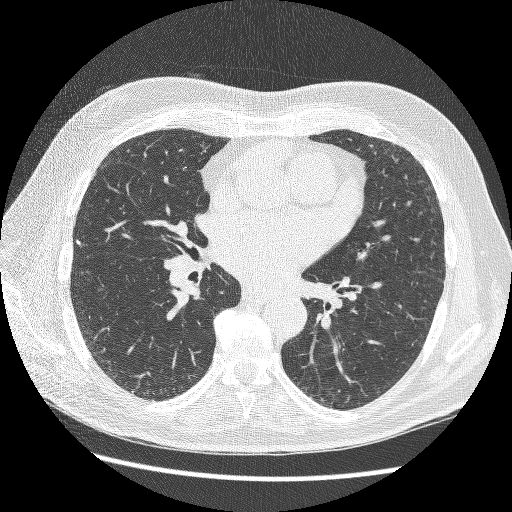
Axial chest CT slice 137 of 264 (counted from the lowest slice); tube voltage 120 kVp, convolution kernel BONE; slices 1.25 mm thick, image width 360 mm.
Pulmonary nodule outlined by all four readers; box left=76, top=240, right=81, bottom=246 (the union of the readers' outlines on this slice); median longest diameter on this slice 4.0 mm (readers' outlines 4.0–4.4 mm). Median ratings and the readers' spread, for the whole nodule: median texture 5/5 (solid) (readers ranged 4/5 to 5/5 (solid)); margin 4.5/5 at the median of four readers, spread 3/5 to 5/5 (circumscribed); median sphericity 2.5/5 (readers ranged 2/5 to 4/5); calcification: solid calcification (three), absent (one); internal structure soft tissue from all four readers; subtlety 3.5/5 at the median of four readers, spread 2–5; malignancy likelihood 1/5 from all four readers. Scale key (1–5): texture non-solid→solid, margin indistinct→circumscribed, sphericity linear→round, subtlety extremely subtle→obvious, malignancy likelihood highly unlikely→highly suspicious of cancer. Box edges are in pixels from the top-left corner of the image.